Chest CT, axial plane, 120 kVp, kernel STANDARD. Slice 260/500 from the bottom of the scan; thickness 1.25 mm; image width 360 mm.
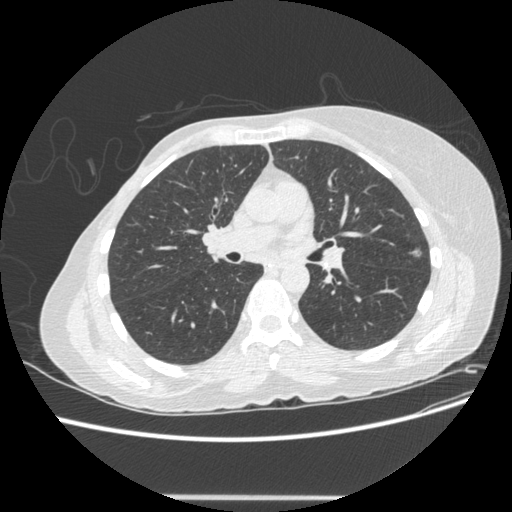
Pulmonary nodule, outlined by all four readers. Box on this slice left=411, top=248, right=423, bottom=258, the union of the readers' outlines on this slice; median longest diameter on this slice 7.8 mm (readers' outlines 6.3–8.8 mm). Median ratings and the readers' spread, for the whole nodule: median texture 3/5 (part-solid) (readers ranged 1/5 (non-solid) to 5/5 (solid)); margin 3/5 at the median of four readers, spread 1/5 (indistinct) to 5/5 (circumscribed); sphericity 4.5/5 at the median of four readers, spread 3/5 (ovoid) to 5/5 (round); calcification absent, all four readers agreeing; internal structure soft tissue from all four readers; subtlety 4.5/5 at the median of four readers, spread 3–5; median malignancy likelihood 4/5 (readers ranged 3–5). Scale key (1–5): texture non-solid→solid, margin indistinct→circumscribed, sphericity linear→round, subtlety extremely subtle→obvious, malignancy likelihood highly unlikely→highly suspicious of cancer. Box edges are in pixels from the top-left corner of the image.